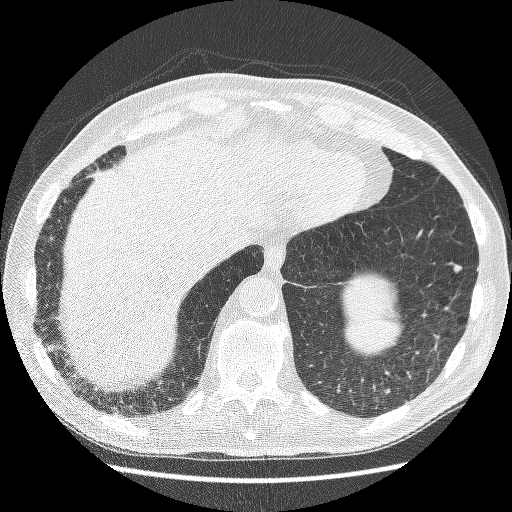
Chest CT, axial plane, 120 kVp, kernel BONE. Slice 52/241 from the bottom of the scan; thickness 1.25 mm; image width 360 mm.
Pulmonary nodule, outlined by all four readers. Box on this slice left=453, top=263, right=463, bottom=274, the union of the readers' outlines on this slice; median longest diameter on this slice 5.8 mm (readers' outlines 5.1–8.8 mm). Median ratings and the readers' spread, for the whole nodule: texture 5/5 (solid) from all four readers; median margin 4.5/5 (readers ranged 4/5 to 5/5 (circumscribed)); median sphericity 4/5 (readers ranged 3/5 (ovoid) to 4/5); calcification: absent (three), solid calcification (one); internal structure soft tissue, all four readers agreeing; median subtlety 4/5 (readers ranged 3–5); malignancy likelihood 3/5 at the median of four readers, spread 1–3. Scale key (1–5): texture non-solid→solid, margin indistinct→circumscribed, sphericity linear→round, subtlety extremely subtle→obvious, malignancy likelihood highly unlikely→highly suspicious of cancer. Box edges are in pixels from the top-left corner of the image.